Axial slice 46 of 144 of a chest CT (slice 1 is the lowest), reconstructed with the STANDARD kernel at 120 kVp; 2.50 mm slice thickness and 340 mm image width.
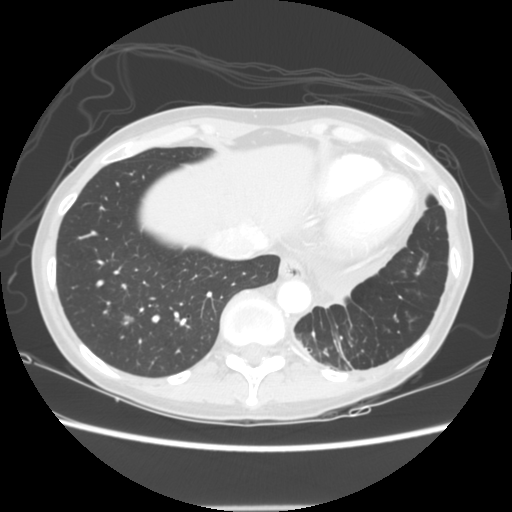
Pulmonary nodule, outlined by all four readers, three of them on this slice. Box on this slice left=121, top=315, right=134, bottom=326, the union of the readers' outlines on this slice; longest diameter on this slice 8.3 mm on average over the three outlines (7.7–9.2 mm). Ratings, by the readers' most common answer with dissent counted, for the whole nodule: texture 5/5 (solid), all four readers agreeing; margin split among the readers: 4/5 (two), 5/5 (circumscribed) (two); sphericity 4/5 by two of four readers; the rest gave 3/5 (ovoid) (one), 5/5 (round) (one); calcification absent, all four readers agreeing; internal structure soft tissue from all four readers; subtlety 5/5 from all four readers; malignancy likelihood split among the readers: 3/5 (two), 5/5 (two). Scale key (1–5): texture non-solid→solid, margin indistinct→circumscribed, sphericity linear→round, subtlety extremely subtle→obvious, malignancy likelihood highly unlikely→highly suspicious of cancer. Box edges are in pixels from the top-left corner of the image.